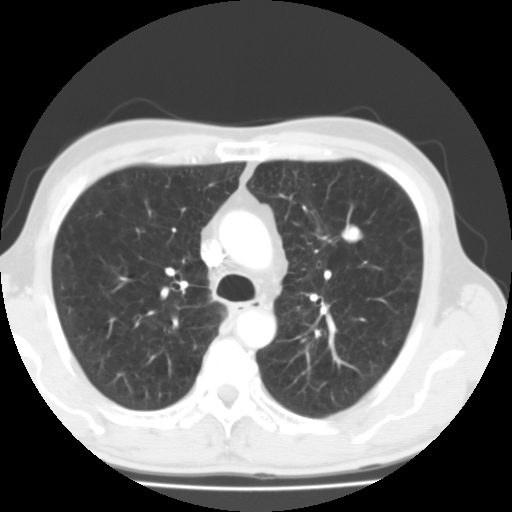
Axial chest CT slice 81 of 119 (counted from the lowest slice); tube voltage 135 kVp, convolution kernel FC01; slices 3.00 mm thick, image width 328 mm.
Pulmonary nodule outlined by all four readers; box left=341, top=224, right=364, bottom=244 (the union of the readers' outlines on this slice); median longest diameter on this slice 15.1 mm (readers' outlines 13.6–15.4 mm). Ratings, median across the readers with their spread, for the whole nodule: texture 5/5 (solid) from all four readers; median margin 5/5 (circumscribed) (readers ranged 4/5 to 5/5 (circumscribed)); sphericity 4.5/5 at the median of four readers, spread 3/5 (ovoid) to 5/5 (round); calcification: absent (three), central calcification (one); internal structure soft tissue, all four readers agreeing; median subtlety 5/5 (readers ranged 4–5); median malignancy likelihood 3.5/5 (readers ranged 1–5). Scale key (1–5): texture non-solid→solid, margin indistinct→circumscribed, sphericity linear→round, subtlety extremely subtle→obvious, malignancy likelihood highly unlikely→highly suspicious of cancer. Box edges are in pixels from the top-left corner of the image.